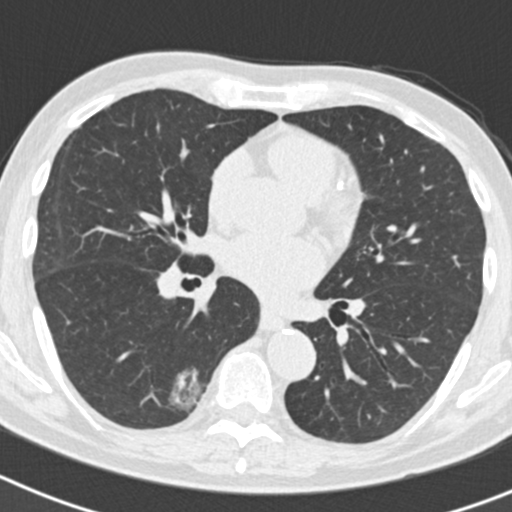
This is axial slice 98 of 186 (slice 1 is the lowest) of a chest CT; the image is 300 mm wide and the slice is 2.00 mm thick. Pulmonary nodule outlined by one of the four readers; box left=168, top=366, right=208, bottom=413 (that reader's outline on this slice); longest diameter on this slice 28.2 mm. That reader's ratings, for the whole nodule: texture 1/5 (non-solid); margin 2/5; sphericity 4/5; calcification absent; internal structure soft tissue; subtlety 5/5; malignancy likelihood 3/5. Scale key (1–5): texture non-solid→solid, margin indistinct→circumscribed, sphericity linear→round, subtlety extremely subtle→obvious, malignancy likelihood highly unlikely→highly suspicious of cancer. Box edges are in pixels from the top-left corner of the image.
Scan settings: 120 kVp, B30f reconstruction kernel.